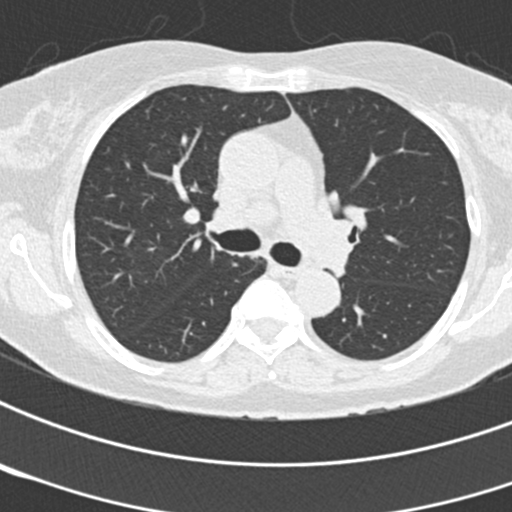
Chest CT, axial plane, 120 kVp, kernel B30f. Slice 109/171 from the bottom of the scan; thickness 2.00 mm; image width 280 mm.
This slice carries no reader outline of a nodule 3 mm or larger.